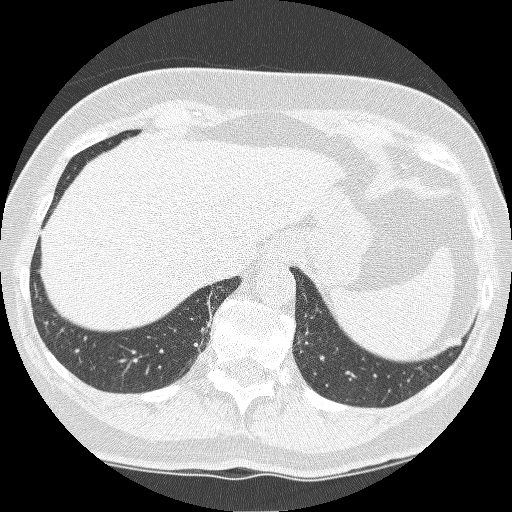
Axial chest CT slice 49 of 250 (counted from the lowest slice); tube voltage 120 kVp, convolution kernel BONE; slices 1.25 mm thick, image width 300 mm.
Pulmonary nodule outlined by three of the four readers; box left=451, top=338, right=462, bottom=348 (the union of the readers' outlines on this slice); longest diameter on this slice 6.9 mm on average over the three outlines (5.9–7.6 mm). Ratings, by the readers' most common answer with dissent counted, for the whole nodule: texture 5/5 (solid) by two of three readers; the rest gave 4/5 (one); most readers (two of three) put margin at 4/5, others 3/5 (one); sphericity 3/5 (ovoid), all three readers agreeing; calcification absent from all three readers; internal structure soft tissue, all three readers agreeing; subtlety 5/5 by two of three readers; the rest gave 4/5 (one); malignancy likelihood 4/5 by two of three readers; the rest gave 3/5 (one). Scale key (1–5): texture non-solid→solid, margin indistinct→circumscribed, sphericity linear→round, subtlety extremely subtle→obvious, malignancy likelihood highly unlikely→highly suspicious of cancer. Box edges are in pixels from the top-left corner of the image.